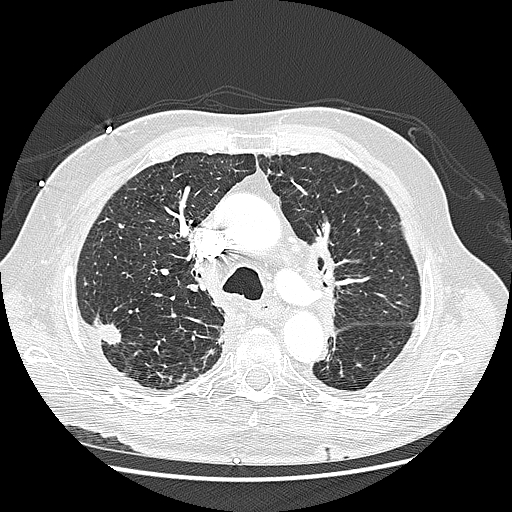
Chest CT, axial plane, 120 kVp, kernel LUNG. Slice 176/242 from the bottom of the scan; thickness 1.25 mm; image width 360 mm.
Pulmonary nodule at left=94, top=318, right=122, bottom=346 (box = the union of the readers' outlines on this slice), outlined by three of the four readers; median longest diameter on this slice 23.4 mm (readers' outlines 19.3–23.5 mm). Ratings, median across the readers with their spread, for the whole nodule: texture 5/5 (solid), all three readers agreeing; margin 4/5 at the median of three readers, spread 3/5 to 5/5 (circumscribed); sphericity 4/5 at the median of three readers, spread 3/5 (ovoid) to 4/5; calcification absent, all three readers agreeing; internal structure soft tissue, all three readers agreeing; median subtlety 5/5 (readers ranged 4–5); median malignancy likelihood 5/5 (readers ranged 4–5). Scale key (1–5): texture non-solid→solid, margin indistinct→circumscribed, sphericity linear→round, subtlety extremely subtle→obvious, malignancy likelihood highly unlikely→highly suspicious of cancer. Box edges are in pixels from the top-left corner of the image.